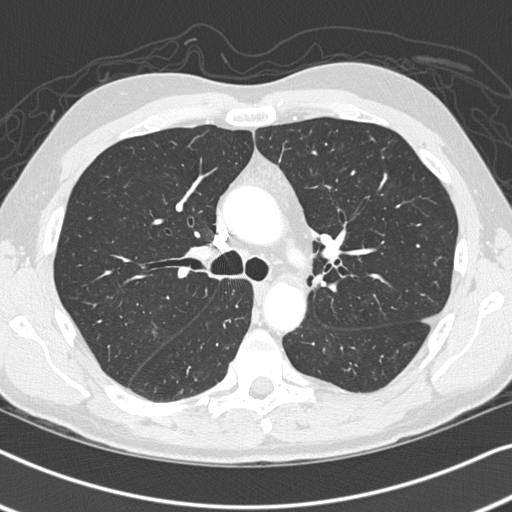
Axial slice 218 of 326 of a chest CT (slice 1 is the lowest), reconstructed with the B45f kernel at 120 kVp; 1.00 mm slice thickness and 330 mm image width.
Pulmonary nodule outlined by two of the four readers; box left=310, top=274, right=322, bottom=287 (the union of the readers' outlines on this slice); longest diameter on this slice 9.0 mm on average over the two outlines (8.4–9.6 mm). The readers' prevailing ratings and who disagreed, for the whole nodule: texture 5/5 (solid), both readers agreeing; margin 5/5 (circumscribed) from both readers; sphericity split among the readers: 3/5 (ovoid) (one), 5/5 (round) (one); calcification absent from both readers; internal structure soft tissue, both readers agreeing; subtlety split among the readers: 3/5 (one), 4/5 (one); malignancy likelihood split among the readers: 2/5 (one), 3/5 (one). Scale key (1–5): texture non-solid→solid, margin indistinct→circumscribed, sphericity linear→round, subtlety extremely subtle→obvious, malignancy likelihood highly unlikely→highly suspicious of cancer. Box edges are in pixels from the top-left corner of the image.